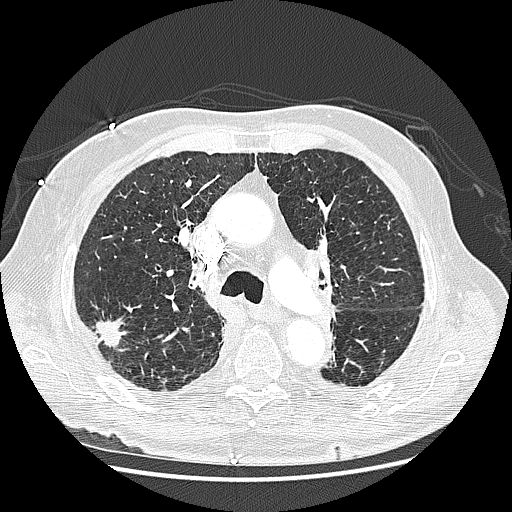
This is axial slice 172 of 242 (slice 1 is the lowest) of a chest CT; the image is 360 mm wide and the slice is 1.25 mm thick. Pulmonary nodule outlined by three of the four readers; box left=92, top=316, right=130, bottom=352 (the union of the readers' outlines on this slice); median longest diameter on this slice 24.4 mm (readers' outlines 23.5–31.6 mm). Ratings, median across the readers with their spread, for the whole nodule: texture 5/5 (solid) from all three readers; margin 4/5 at the median of three readers, spread 3/5 to 5/5 (circumscribed); sphericity 4/5 at the median of three readers, spread 3/5 (ovoid) to 4/5; calcification absent, all three readers agreeing; internal structure soft tissue from all three readers; subtlety 5/5 at the median of three readers, spread 4–5; median malignancy likelihood 5/5 (readers ranged 4–5). Scale key (1–5): texture non-solid→solid, margin indistinct→circumscribed, sphericity linear→round, subtlety extremely subtle→obvious, malignancy likelihood highly unlikely→highly suspicious of cancer. Box edges are in pixels from the top-left corner of the image.
Acquired at 120 kVp and reconstructed with the LUNG kernel.